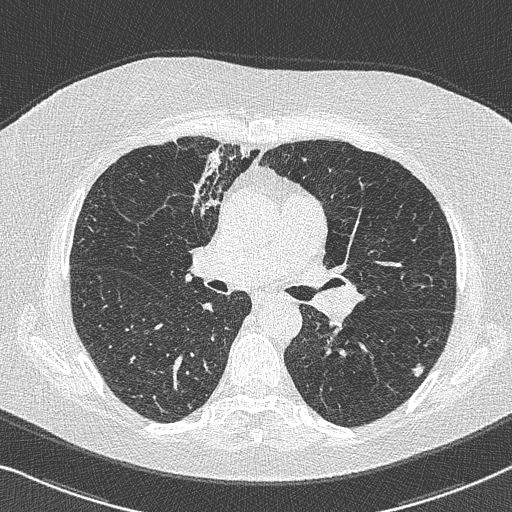
This is axial slice 449 of 733 (slice 1 is the lowest) of a chest CT; the image is 326 mm wide and the slice is 0.60 mm thick. Pulmonary nodule outlined by all four readers; box left=409, top=362, right=425, bottom=378 (the union of the readers' outlines on this slice); longest diameter on this slice 9.5 mm on average over the four outlines (9.1–10.5 mm). The readers' prevailing ratings and who disagreed, for the whole nodule: texture 5/5 (solid), all four readers agreeing; margin 3/5 by two of four readers; the rest gave 4/5 (one), 5/5 (circumscribed) (one); sphericity 3/5 (ovoid) by three of four readers; the rest gave 5/5 (round) (one); calcification absent, all four readers agreeing; internal structure soft tissue from all four readers; subtlety split among the readers: 4/5 (two), 5/5 (two); malignancy likelihood split among the readers: 3/5 (two), 4/5 (two). Scale key (1–5): texture non-solid→solid, margin indistinct→circumscribed, sphericity linear→round, subtlety extremely subtle→obvious, malignancy likelihood highly unlikely→highly suspicious of cancer. Box edges are in pixels from the top-left corner of the image.
Tube voltage 120 kVp; convolution kernel B50f.